Axial slice 355 of 590 of a chest CT (slice 1 is the lowest), reconstructed with the B kernel at 120 kVp; 0.90 mm slice thickness and 321 mm image width.
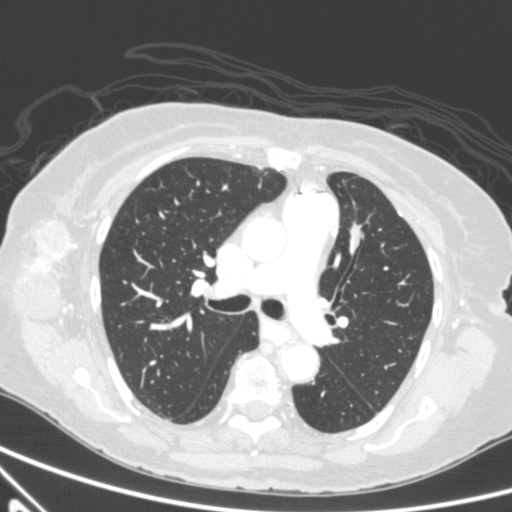
Pulmonary nodule, outlined by all four readers, three of them on this slice. Box on this slice left=349, top=222, right=364, bottom=249, the union of the readers' outlines on this slice; the three outlines give a longest diameter on this slice between 15.3 and 17.1 mm. Ratings across the readers, for the whole nodule: texture 5/5 (solid), all four readers agreeing; margin from 3/5 to 5/5 (circumscribed) across the four readers; sphericity from 3/5 (ovoid) to 4/5 across the four readers; calcification absent from all four readers; internal structure soft tissue from all four readers; subtlety from 4/5 to 5/5 across the four readers; malignancy likelihood 3–5/5 (the readers disagree). Scale key (1–5): texture non-solid→solid, margin indistinct→circumscribed, sphericity linear→round, subtlety extremely subtle→obvious, malignancy likelihood highly unlikely→highly suspicious of cancer. Box edges are in pixels from the top-left corner of the image.